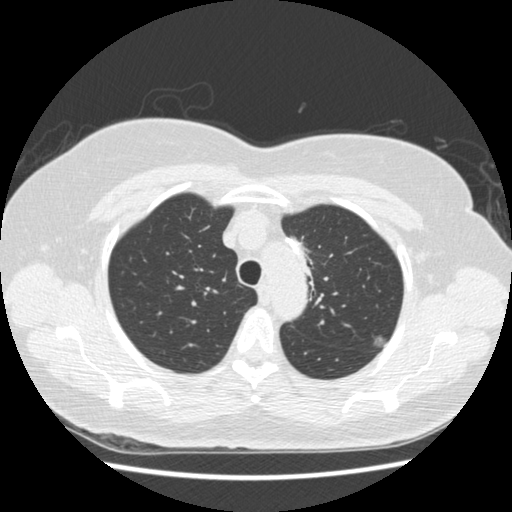
Axial chest CT slice 343 of 445 (counted from the lowest slice); 1.25 mm thick, image width 330 mm. Pulmonary nodule, outlined by all four readers. Box on this slice left=372, top=335, right=389, bottom=349, the union of the readers' outlines on this slice; median longest diameter on this slice 9.5 mm (readers' outlines 8.6–10.4 mm). Ratings, median across the readers with their spread, for the whole nodule: median texture 2/5 (readers ranged 1/5 (non-solid) to 4/5); margin 4/5 at the median of four readers, spread 2/5 to 5/5 (circumscribed); sphericity 4/5 at the median of four readers, spread 3/5 (ovoid) to 5/5 (round); calcification absent, all four readers agreeing; internal structure soft tissue, all four readers agreeing; subtlety 3/5 at the median of four readers, spread 3–5; median malignancy likelihood 4/5 (readers ranged 2–5). Scale key (1–5): texture non-solid→solid, margin indistinct→circumscribed, sphericity linear→round, subtlety extremely subtle→obvious, malignancy likelihood highly unlikely→highly suspicious of cancer. Box edges are in pixels from the top-left corner of the image.
Scan settings: 120 kVp, STANDARD reconstruction kernel.